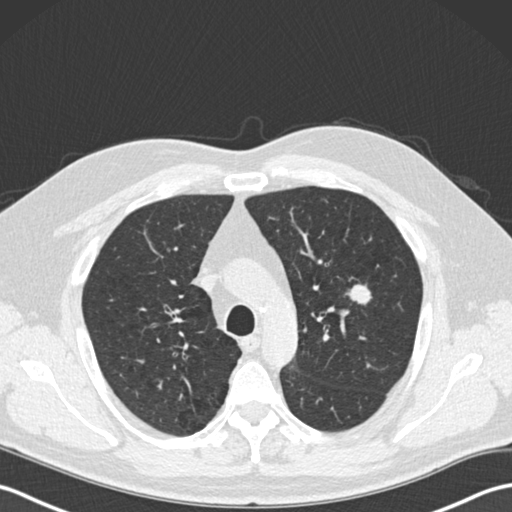
One axial slice (137 of 191, counting up from the lowest) of a chest CT acquired at 120 kVp with the B30f kernel; the image is 350 mm wide and the slice is 2.00 mm thick.
Pulmonary nodule outlined by all four readers; box left=345, top=283, right=372, bottom=306 (the union of the readers' outlines on this slice); longest diameter on this slice 17.8 mm on average over the four outlines (15.6–18.7 mm). Ratings, by the readers' most common answer with dissent counted, for the whole nodule: texture 5/5 (solid) from all four readers; margin 5/5 (circumscribed) by two of four readers; the rest gave 3/5 (one), 4/5 (one); sphericity split among the readers: 3/5 (ovoid) (two), 4/5 (two); calcification absent, all four readers agreeing; internal structure soft tissue, all four readers agreeing; subtlety 5/5 from all four readers; most readers (three of four) put malignancy likelihood at 5/5, others 4/5 (one). Scale key (1–5): texture non-solid→solid, margin indistinct→circumscribed, sphericity linear→round, subtlety extremely subtle→obvious, malignancy likelihood highly unlikely→highly suspicious of cancer. Box edges are in pixels from the top-left corner of the image.